Chest CT, axial plane, 120 kVp, kernel D. Slice 216/266 from the bottom of the scan; thickness 1.00 mm; image width 342 mm.
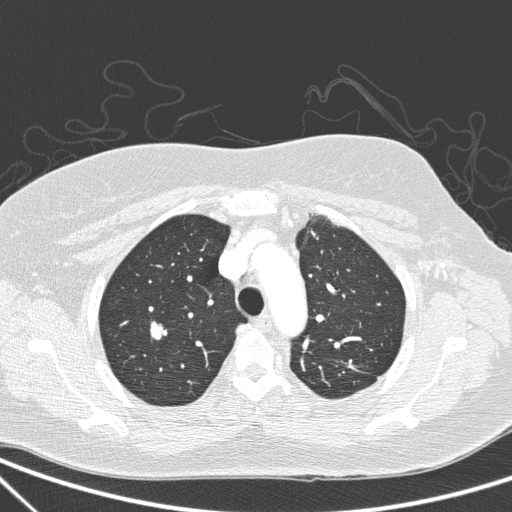
Pulmonary nodule, outlined by all four readers. Box on this slice left=149, top=320, right=166, bottom=341, the union of the readers' outlines on this slice; longest diameter on this slice 12.3–14.7 mm across the four outlines. The readers' ratings, as ranges where they differ, for the whole nodule: texture 5/5 (solid) from all four readers; margin from 2/5 to 5/5 (circumscribed) across the four readers; sphericity from 3/5 (ovoid) to 5/5 (round) across the four readers; calcification absent from all four readers; internal structure soft tissue from all four readers; subtlety 5/5, all four readers agreeing; malignancy likelihood 2–5/5 (the readers disagree). Scale key (1–5): texture non-solid→solid, margin indistinct→circumscribed, sphericity linear→round, subtlety extremely subtle→obvious, malignancy likelihood highly unlikely→highly suspicious of cancer. Box edges are in pixels from the top-left corner of the image.